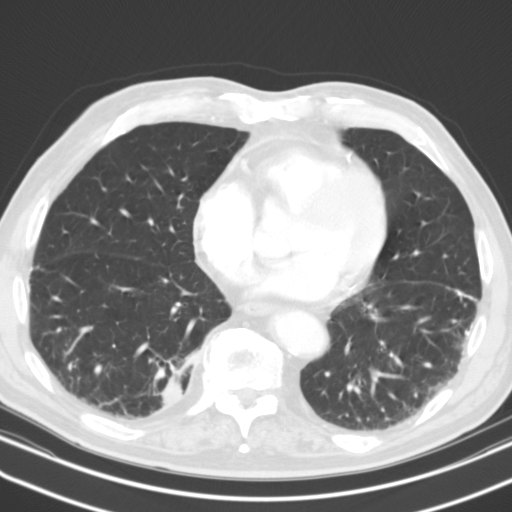
Slice 55/127 of a chest CT, counting up from the lowest; image width 342 mm, slice thickness 3.00 mm. Pulmonary nodule, outlined by two of the four readers. Box on this slice left=161, top=379, right=182, bottom=407, the union of the readers' outlines on this slice; the two outlines give a longest diameter on this slice between 18.9 and 21.0 mm. The readers' ratings, as ranges where they differ, for the whole nodule: texture 5/5 (solid), both readers agreeing; margin 4/5, both readers agreeing; sphericity from 2/5 to 3/5 (ovoid) across the two readers; calcification absent, both readers agreeing; internal structure soft tissue from both readers; subtlety 5/5, both readers agreeing; malignancy likelihood 2–3/5 (the readers disagree). Scale key (1–5): texture non-solid→solid, margin indistinct→circumscribed, sphericity linear→round, subtlety extremely subtle→obvious, malignancy likelihood highly unlikely→highly suspicious of cancer. Box edges are in pixels from the top-left corner of the image.
Scan settings: 130 kVp, B31s reconstruction kernel.